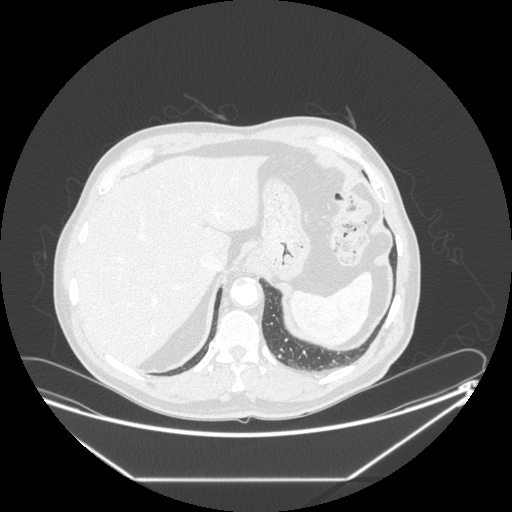
Axial slice 69 of 277 of a chest CT (slice 1 is the lowest), reconstructed with the STANDARD kernel at 120 kVp; 1.25 mm slice thickness and 450 mm image width.
Pulmonary nodule, outlined by one of the four readers. Box on this slice left=278, top=354, right=281, bottom=359, that reader's outline on this slice; longest diameter on this slice 4.7 mm. Ratings by that reader, for the whole nodule: texture 5/5 (solid); margin 4/5; sphericity 4/5; calcification absent; internal structure soft tissue; subtlety 4/5; malignancy likelihood 2/5. Scale key (1–5): texture non-solid→solid, margin indistinct→circumscribed, sphericity linear→round, subtlety extremely subtle→obvious, malignancy likelihood highly unlikely→highly suspicious of cancer. Box edges are in pixels from the top-left corner of the image.